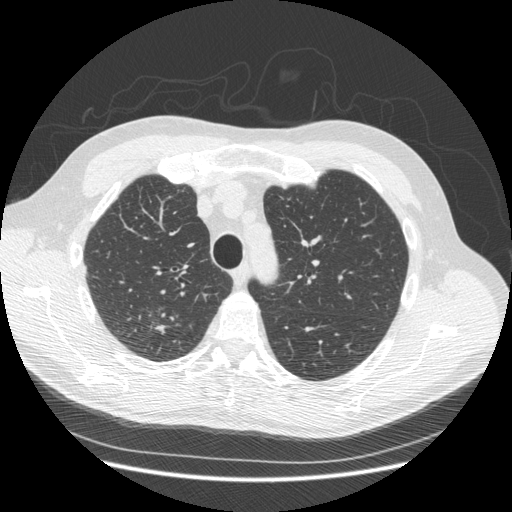
Axial slice 371 of 493 of a chest CT (slice 1 is the lowest), reconstructed with the STANDARD kernel at 120 kVp; 1.25 mm slice thickness and 380 mm image width.
Pulmonary nodule, outlined by three of the four readers. Box on this slice left=155, top=325, right=165, bottom=334, the union of the readers' outlines on this slice; the three outlines give a longest diameter on this slice between 7.0 and 8.3 mm. Ratings across the readers, for the whole nodule: texture from 4/5 to 5/5 (solid) across the three readers; margin 3/5, all three readers agreeing; sphericity from 2/5 to 4/5 across the three readers; calcification absent from all three readers; internal structure soft tissue from all three readers; subtlety from 2/5 to 5/5 across the three readers; malignancy likelihood 2–4/5 (the readers disagree). Scale key (1–5): texture non-solid→solid, margin indistinct→circumscribed, sphericity linear→round, subtlety extremely subtle→obvious, malignancy likelihood highly unlikely→highly suspicious of cancer. Box edges are in pixels from the top-left corner of the image.